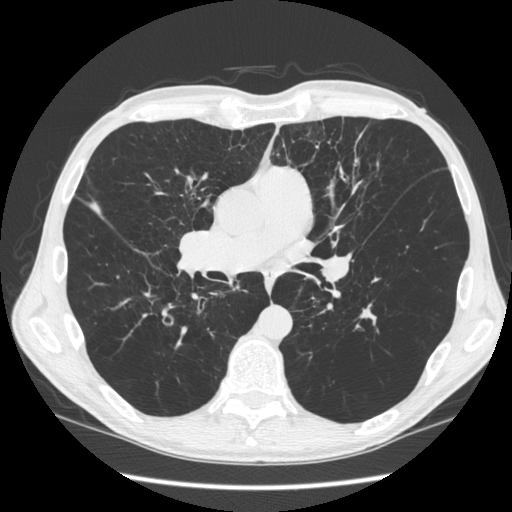
Axial chest CT slice 320 of 583 (counted from the lowest slice); tube voltage 120 kVp, convolution kernel STANDARD; slices 1.25 mm thick, image width 360 mm.
Pulmonary nodule, outlined by two of the four readers. Box on this slice left=360, top=304, right=376, bottom=325, the union of the readers' outlines on this slice; median longest diameter on this slice 13.6 mm (readers' outlines 12.1–15.2 mm). Median ratings and the readers' spread, for the whole nodule: texture 5/5 (solid), both readers agreeing; median margin 2.5/5 (readers ranged 1/5 (indistinct) to 4/5); median sphericity 1.5/5 (readers ranged 1/5 (linear) to 2/5); calcification absent, both readers agreeing; internal structure soft tissue from both readers; subtlety 5/5 from both readers; median malignancy likelihood 2.5/5 (readers ranged 2–3). Scale key (1–5): texture non-solid→solid, margin indistinct→circumscribed, sphericity linear→round, subtlety extremely subtle→obvious, malignancy likelihood highly unlikely→highly suspicious of cancer. Box edges are in pixels from the top-left corner of the image.